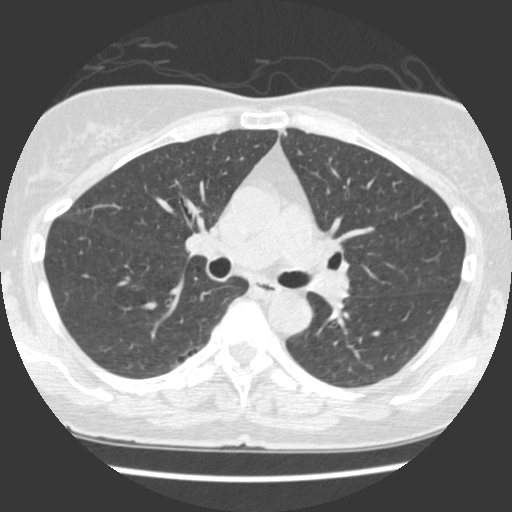
This is axial slice 234 of 429 (slice 1 is the lowest) of a chest CT; the image is 300 mm wide and the slice is 1.25 mm thick. Pulmonary nodule outlined by one of the four readers; box left=282, top=130, right=286, bottom=135 (that reader's outline on this slice); longest diameter on this slice 3.8 mm. Ratings by that reader, for the whole nodule: texture 5/5 (solid); margin 2/5; sphericity 2/5; calcification absent; internal structure soft tissue; subtlety 2/5; malignancy likelihood 1/5. Scale key (1–5): texture non-solid→solid, margin indistinct→circumscribed, sphericity linear→round, subtlety extremely subtle→obvious, malignancy likelihood highly unlikely→highly suspicious of cancer. Box edges are in pixels from the top-left corner of the image.
Scan settings: 120 kVp, STANDARD reconstruction kernel.